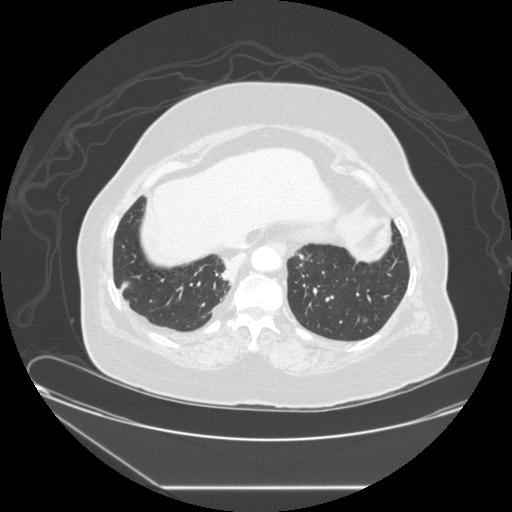
Axial chest CT slice 75 of 257 (counted from the lowest slice); tube voltage 120 kVp, convolution kernel STANDARD; slices 1.25 mm thick, image width 436 mm.
Pulmonary nodule at left=363, top=317, right=368, bottom=323 (box = the union of the readers' outlines on this slice), outlined by three of the four readers; longest diameter on this slice 4.6 mm on average over the three outlines (3.8–5.7 mm). Ratings, by the readers' most common answer with dissent counted, for the whole nodule: texture 1/5 (non-solid) from all three readers; margin 3/5 by two of three readers; the rest gave 2/5 (one); sphericity 5/5 (round) from all three readers; calcification absent from all three readers; internal structure soft tissue, all three readers agreeing; subtlety 1/5 from all three readers; malignancy likelihood 3/5 by two of three readers; the rest gave 2/5 (one). Scale key (1–5): texture non-solid→solid, margin indistinct→circumscribed, sphericity linear→round, subtlety extremely subtle→obvious, malignancy likelihood highly unlikely→highly suspicious of cancer. Box edges are in pixels from the top-left corner of the image.